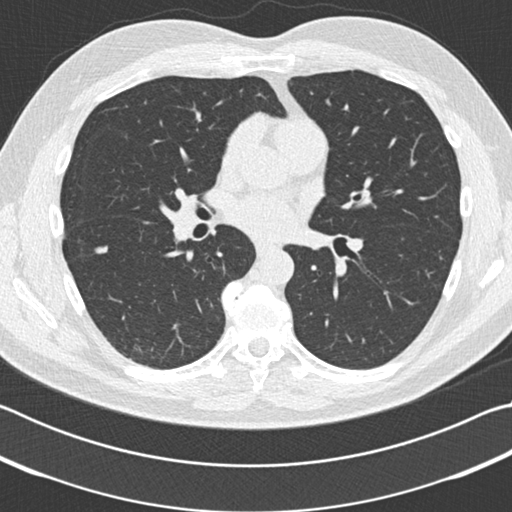
Axial chest CT slice 97 of 185 (counted from the lowest slice); 2.00 mm thick, image width 340 mm. Pulmonary nodule, outlined by three of the four readers. Box on this slice left=93, top=246, right=108, bottom=254, the union of the readers' outlines on this slice; longest diameter on this slice 8.7–9.8 mm across the three outlines. Ratings across the readers, for the whole nodule: texture 5/5 (solid) from all three readers; margin from 3/5 to 4/5 across the three readers; sphericity from 2/5 to 3/5 (ovoid) across the three readers; calcification absent from all three readers; internal structure soft tissue from all three readers; subtlety 4/5 from all three readers; malignancy likelihood 3/5 from all three readers. Scale key (1–5): texture non-solid→solid, margin indistinct→circumscribed, sphericity linear→round, subtlety extremely subtle→obvious, malignancy likelihood highly unlikely→highly suspicious of cancer. Box edges are in pixels from the top-left corner of the image.
Tube voltage 120 kVp; convolution kernel B30f.